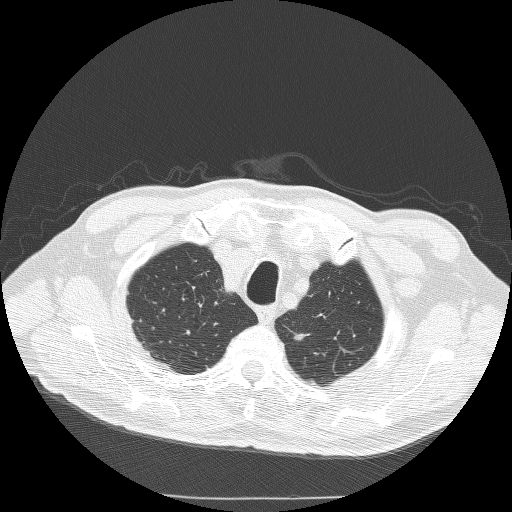
Slice 211/240 of a chest CT, counting up from the lowest; image width 360 mm, slice thickness 1.25 mm. Pulmonary nodule outlined by two of the four readers; box left=293, top=334, right=305, bottom=341 (the union of the readers' outlines on this slice); longest diameter on this slice 8.4 mm on average over the two outlines (8.2–8.7 mm). Ratings, by the readers' most common answer with dissent counted, for the whole nodule: texture split among the readers: 4/5 (one), 5/5 (solid) (one); margin split among the readers: 2/5 (one), 4/5 (one); sphericity 3/5 (ovoid), both readers agreeing; calcification absent from both readers; internal structure soft tissue from both readers; subtlety split among the readers: 2/5 (one), 4/5 (one); malignancy likelihood split among the readers: 3/5 (one), 4/5 (one). Scale key (1–5): texture non-solid→solid, margin indistinct→circumscribed, sphericity linear→round, subtlety extremely subtle→obvious, malignancy likelihood highly unlikely→highly suspicious of cancer. Box edges are in pixels from the top-left corner of the image.
Acquired at 120 kVp and reconstructed with the BONE kernel.